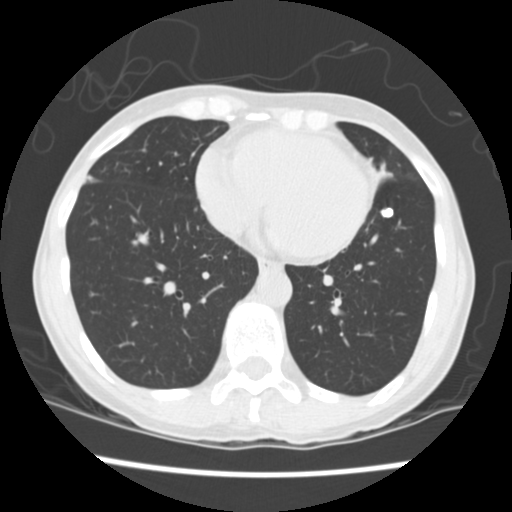
This is axial slice 59 of 163 (slice 1 is the lowest) of a chest CT; the image is 300 mm wide and the slice is 2.50 mm thick. Pulmonary nodule outlined by all four readers; box left=381, top=207, right=395, bottom=218 (the union of the readers' outlines on this slice); the four outlines give a longest diameter on this slice between 6.9 and 8.4 mm. Ratings across the readers, for the whole nodule: texture 5/5 (solid), all four readers agreeing; margin from 4/5 to 5/5 (circumscribed) across the four readers; sphericity from 3/5 (ovoid) to 4/5 across the four readers; calcification: solid calcification (three), absent (one); internal structure soft tissue, all four readers agreeing; subtlety rated between 4 and 5 out of 5 by the four readers; malignancy likelihood rated between 1 and 4 out of 5 by the four readers. Scale key (1–5): texture non-solid→solid, margin indistinct→circumscribed, sphericity linear→round, subtlety extremely subtle→obvious, malignancy likelihood highly unlikely→highly suspicious of cancer. Box edges are in pixels from the top-left corner of the image.
Tube voltage 120 kVp; convolution kernel STANDARD.